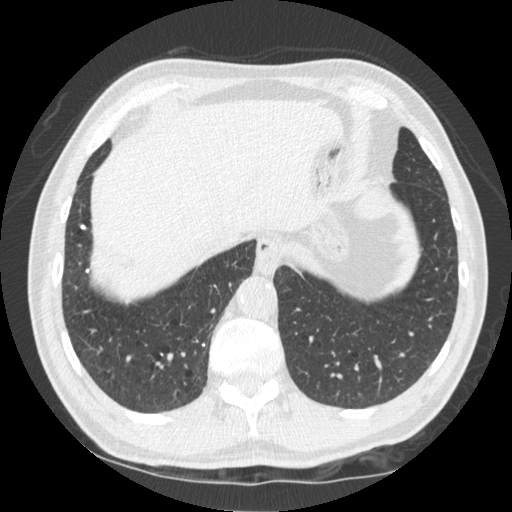
Axial chest CT slice 115 of 535 (counted from the lowest slice); tube voltage 120 kVp, convolution kernel STANDARD; slices 1.25 mm thick, image width 340 mm.
Pulmonary nodule outlined by one of the four readers; box left=80, top=225, right=85, bottom=230 (that reader's outline on this slice); longest diameter on this slice 4.7 mm. That reader's ratings, for the whole nodule: texture 5/5 (solid); margin 5/5 (circumscribed); sphericity 5/5 (round); calcification solid calcification; internal structure soft tissue; subtlety 5/5; malignancy likelihood 1/5. Scale key (1–5): texture non-solid→solid, margin indistinct→circumscribed, sphericity linear→round, subtlety extremely subtle→obvious, malignancy likelihood highly unlikely→highly suspicious of cancer. Box edges are in pixels from the top-left corner of the image.